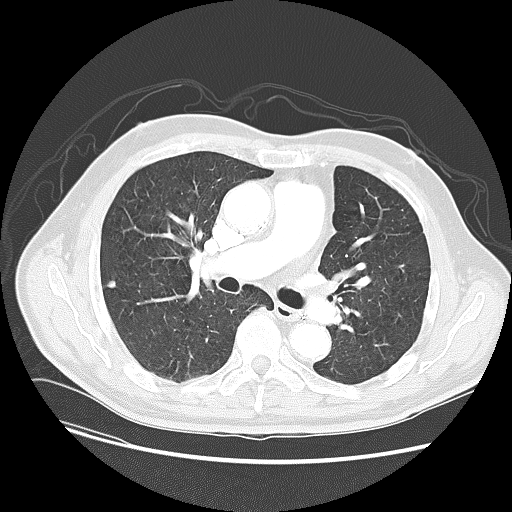
One axial slice (79 of 133, counting up from the lowest) of a chest CT acquired at 120 kVp with the LUNG kernel; the image is 380 mm wide and the slice is 2.50 mm thick.
Pulmonary nodule outlined by all four readers; box left=107, top=280, right=116, bottom=289 (the union of the readers' outlines on this slice); median longest diameter on this slice 7.5 mm (readers' outlines 7.0–8.0 mm). Ratings, median across the readers with their spread, for the whole nodule: texture 5/5 (solid), all four readers agreeing; margin 5/5 (circumscribed) from all four readers; sphericity 5/5 (round) at the median of four readers, spread 4/5 to 5/5 (round); calcification: absent (three), solid calcification (one); internal structure soft tissue from all four readers; subtlety 4.5/5 at the median of four readers, spread 4–5; malignancy likelihood 2.5/5 at the median of four readers, spread 1–4. Scale key (1–5): texture non-solid→solid, margin indistinct→circumscribed, sphericity linear→round, subtlety extremely subtle→obvious, malignancy likelihood highly unlikely→highly suspicious of cancer. Box edges are in pixels from the top-left corner of the image.